One axial slice (49 of 129, counting up from the lowest) of a chest CT acquired at 135 kVp with the FC01 kernel; the image is 339 mm wide and the slice is 3.00 mm thick.
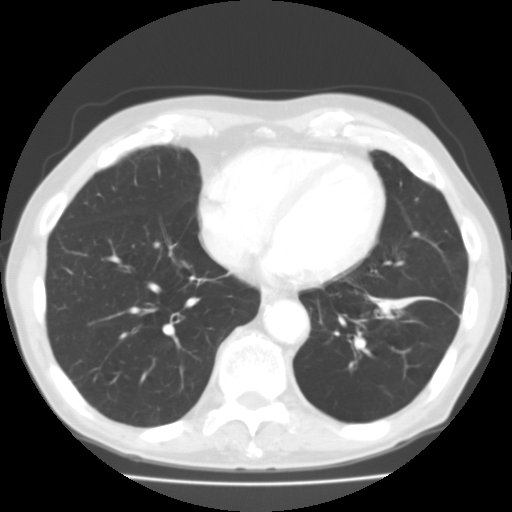
Pulmonary nodule, outlined by one of the four readers. Box on this slice left=153, top=242, right=160, bottom=248, that reader's outline on this slice; longest diameter on this slice 5.0 mm. That reader's ratings, for the whole nodule: texture 5/5 (solid); margin 5/5 (circumscribed); sphericity 5/5 (round); calcification absent; internal structure soft tissue; subtlety 3/5; malignancy likelihood 2/5. Scale key (1–5): texture non-solid→solid, margin indistinct→circumscribed, sphericity linear→round, subtlety extremely subtle→obvious, malignancy likelihood highly unlikely→highly suspicious of cancer. Box edges are in pixels from the top-left corner of the image.